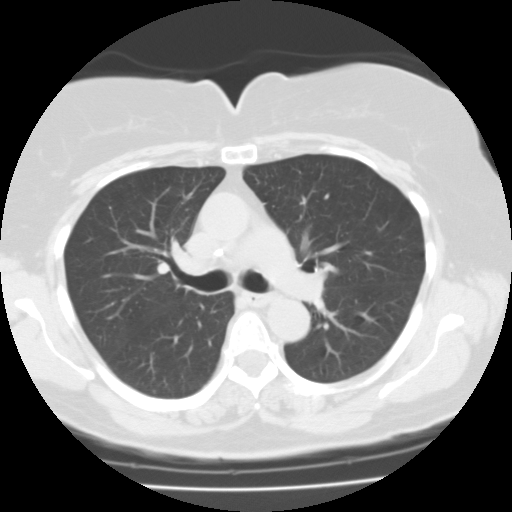
One axial slice (74 of 112, counting up from the lowest) of a chest CT acquired at 135 kVp with the FC01 kernel; the image is 333 mm wide and the slice is 3.00 mm thick.
None of the four readers outlined a nodule of 3 mm or more on this slice.